Axial chest CT slice 76 of 101 (counted from the lowest slice); tube voltage 120 kVp, convolution kernel B45f; slices 3.00 mm thick, image width 300 mm.
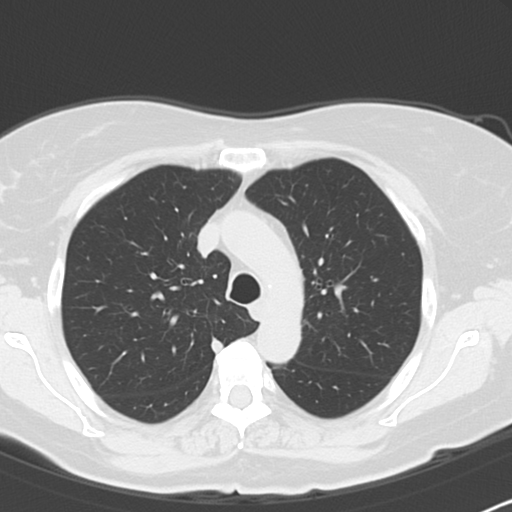
This slice carries no reader outline of a nodule 3 mm or larger.